One axial slice (325 of 497, counting up from the lowest) of a chest CT acquired at 120 kVp with the STANDARD kernel; the image is 390 mm wide and the slice is 1.25 mm thick.
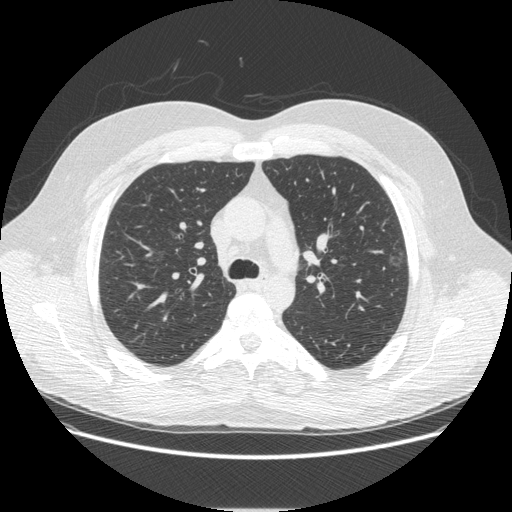
Pulmonary nodule, outlined by all four readers. Box on this slice left=388, top=246, right=405, bottom=269, the union of the readers' outlines on this slice; median longest diameter on this slice 13.1 mm (readers' outlines 10.4–17.8 mm). Median ratings and the readers' spread, for the whole nodule: median texture 1/5 (non-solid) (readers ranged 1/5 (non-solid) to 3/5 (part-solid)); margin 3/5 at the median of four readers, spread 2/5 to 4/5; sphericity 4.5/5 at the median of four readers, spread 3/5 (ovoid) to 5/5 (round); calcification absent, all four readers agreeing; internal structure split among the readers: air (two), soft tissue (two); subtlety 4/5 at the median of four readers, spread 1–5; malignancy likelihood 3/5 at the median of four readers, spread 1–5. Scale key (1–5): texture non-solid→solid, margin indistinct→circumscribed, sphericity linear→round, subtlety extremely subtle→obvious, malignancy likelihood highly unlikely→highly suspicious of cancer. Box edges are in pixels from the top-left corner of the image.